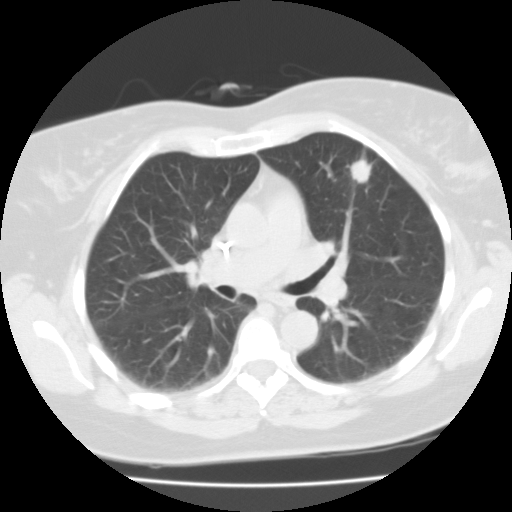
Slice 47/87 of a chest CT, counting up from the lowest; image width 333 mm, slice thickness 3.00 mm. Pulmonary nodule at left=350, top=153, right=375, bottom=184 (box = the union of the readers' outlines on this slice), outlined by all four readers; median longest diameter on this slice 18.6 mm (readers' outlines 15.3–20.3 mm). Ratings, median across the readers with their spread, for the whole nodule: texture 4.5/5 at the median of four readers, spread 4/5 to 5/5 (solid); median margin 2.5/5 (readers ranged 2/5 to 4/5); sphericity 4/5 at the median of four readers, spread 3/5 (ovoid) to 5/5 (round); calcification absent from all four readers; internal structure soft tissue, all four readers agreeing; subtlety 5/5 at the median of four readers, spread 4–5; median malignancy likelihood 3.5/5 (readers ranged 3–5). Scale key (1–5): texture non-solid→solid, margin indistinct→circumscribed, sphericity linear→round, subtlety extremely subtle→obvious, malignancy likelihood highly unlikely→highly suspicious of cancer. Box edges are in pixels from the top-left corner of the image.
Acquired at 135 kVp and reconstructed with the FC01 kernel.